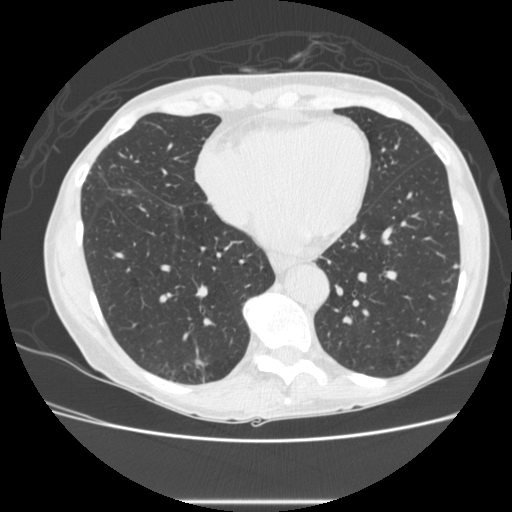
Chest CT, axial plane, 120 kVp, kernel STANDARD. Slice 99/265 from the bottom of the scan; thickness 1.25 mm; image width 343 mm.
Pulmonary nodule, outlined by three of the four readers. Box on this slice left=452, top=262, right=459, bottom=269, the union of the readers' outlines on this slice; longest diameter on this slice 4.5 mm on average over the three outlines (3.6–5.4 mm). Ratings, by the readers' most common answer with dissent counted, for the whole nodule: texture 5/5 (solid) by two of three readers; the rest gave 4/5 (one); margin 5/5 (circumscribed), all three readers agreeing; sphericity 3/5 (ovoid) by two of three readers; the rest gave 5/5 (round) (one); calcification absent by two of three readers, central calcification (one); internal structure soft tissue, all three readers agreeing; most readers (two of three) put subtlety at 5/5, others 3/5 (one); malignancy likelihood 2/5 from all three readers. Scale key (1–5): texture non-solid→solid, margin indistinct→circumscribed, sphericity linear→round, subtlety extremely subtle→obvious, malignancy likelihood highly unlikely→highly suspicious of cancer. Box edges are in pixels from the top-left corner of the image.